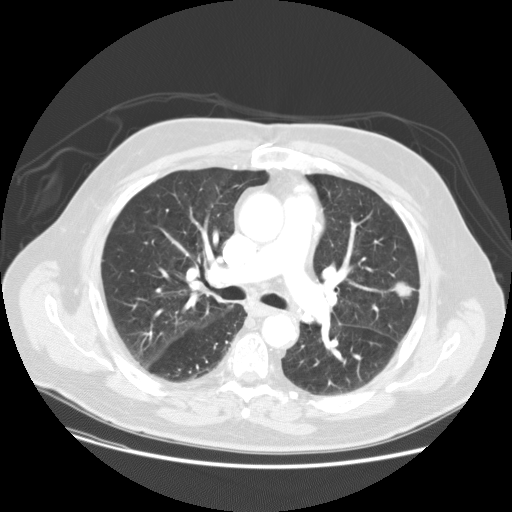
Chest CT, axial plane, 120 kVp, kernel STANDARD. Slice 88/133 from the bottom of the scan; thickness 2.50 mm; image width 400 mm.
Pulmonary nodule at left=390, top=280, right=415, bottom=299 (box = the union of the readers' outlines on this slice), outlined by all four readers; median longest diameter on this slice 16.0 mm (readers' outlines 14.7–19.6 mm). Ratings, median across the readers with their spread, for the whole nodule: texture 5/5 (solid) from all four readers; median margin 4.5/5 (readers ranged 4/5 to 5/5 (circumscribed)); median sphericity 3.5/5 (readers ranged 3/5 (ovoid) to 5/5 (round)); calcification absent, all four readers agreeing; internal structure soft tissue, all four readers agreeing; median subtlety 5/5 (readers ranged 3–5); malignancy likelihood 4.5/5 at the median of four readers, spread 2–5. Scale key (1–5): texture non-solid→solid, margin indistinct→circumscribed, sphericity linear→round, subtlety extremely subtle→obvious, malignancy likelihood highly unlikely→highly suspicious of cancer. Box edges are in pixels from the top-left corner of the image.